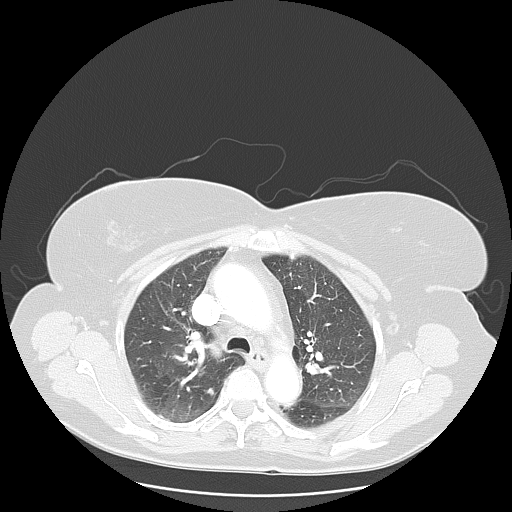
Chest CT, axial plane, 120 kVp, kernel LUNG. Slice 82/119 from the bottom of the scan; thickness 2.50 mm; image width 400 mm.
Pulmonary nodule, outlined by all four readers. Box on this slice left=206, top=388, right=217, bottom=396, the union of the readers' outlines on this slice; longest diameter on this slice 6.5 mm on average over the four outlines (5.0–8.9 mm). The readers' prevailing ratings and who disagreed, for the whole nodule: texture 5/5 (solid) by three of four readers; the rest gave 4/5 (one); margin 4/5 by two of four readers; the rest gave 3/5 (one), 5/5 (circumscribed) (one); sphericity 3/5 (ovoid) by two of four readers; the rest gave 2/5 (one), 4/5 (one); calcification absent from all four readers; internal structure soft tissue from all four readers; subtlety split among the readers: 2/5 (two), 3/5 (two); malignancy likelihood 2/5 by three of four readers; the rest gave 3/5 (one). Scale key (1–5): texture non-solid→solid, margin indistinct→circumscribed, sphericity linear→round, subtlety extremely subtle→obvious, malignancy likelihood highly unlikely→highly suspicious of cancer. Box edges are in pixels from the top-left corner of the image.